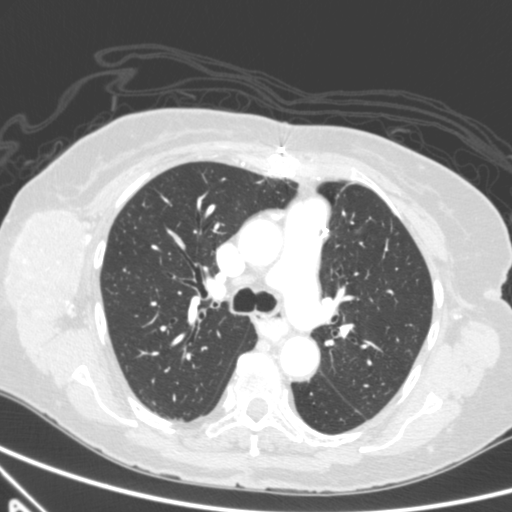
Axial slice 377 of 590 of a chest CT (slice 1 is the lowest), reconstructed with the B kernel at 120 kVp; 0.90 mm slice thickness and 321 mm image width.
Pulmonary nodule, outlined by all four readers, two of them on this slice. Box on this slice left=356, top=229, right=361, bottom=234, the union of the readers' outlines on this slice; longest diameter on this slice 3.2 mm on average over the two outlines (2.7–3.7 mm). The readers' prevailing ratings and who disagreed, for the whole nodule: texture 5/5 (solid), all four readers agreeing; margin 4/5 by two of four readers; the rest gave 3/5 (one), 5/5 (circumscribed) (one); sphericity split among the readers: 3/5 (ovoid) (two), 4/5 (two); calcification absent, all four readers agreeing; internal structure soft tissue, all four readers agreeing; subtlety 5/5 by three of four readers; the rest gave 4/5 (one); malignancy likelihood split among the readers: 3/5 (two), 5/5 (two). Scale key (1–5): texture non-solid→solid, margin indistinct→circumscribed, sphericity linear→round, subtlety extremely subtle→obvious, malignancy likelihood highly unlikely→highly suspicious of cancer. Box edges are in pixels from the top-left corner of the image.